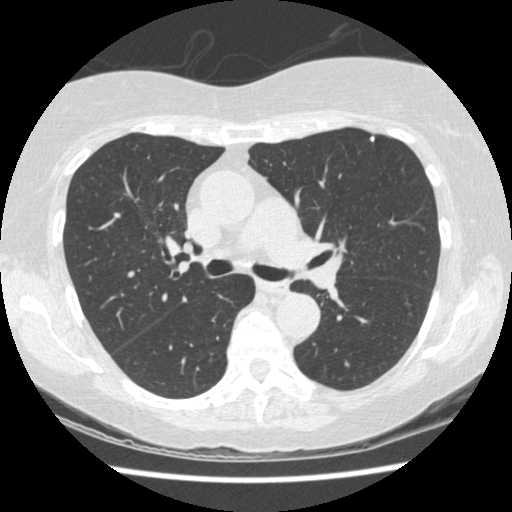
One axial slice (261 of 458, counting up from the lowest) of a chest CT acquired at 120 kVp with the STANDARD kernel; the image is 320 mm wide and the slice is 1.25 mm thick.
Pulmonary nodule, outlined by two of the four readers. Box on this slice left=370, top=136, right=375, bottom=141, the union of the readers' outlines on this slice; median longest diameter on this slice 3.6 mm (readers' outlines 3.5–3.6 mm). Ratings, median across the readers with their spread, for the whole nodule: texture 5/5 (solid), both readers agreeing; margin 5/5 (circumscribed) from both readers; median sphericity 4.5/5 (readers ranged 4/5 to 5/5 (round)); calcification solid calcification from both readers; internal structure soft tissue, both readers agreeing; median subtlety 4.5/5 (readers ranged 4–5); malignancy likelihood 1/5 from both readers. Scale key (1–5): texture non-solid→solid, margin indistinct→circumscribed, sphericity linear→round, subtlety extremely subtle→obvious, malignancy likelihood highly unlikely→highly suspicious of cancer. Box edges are in pixels from the top-left corner of the image.